Axial chest CT slice 251 of 347 (counted from the lowest slice); tube voltage 120 kVp, convolution kernel B45f; slices 1.00 mm thick, image width 320 mm.
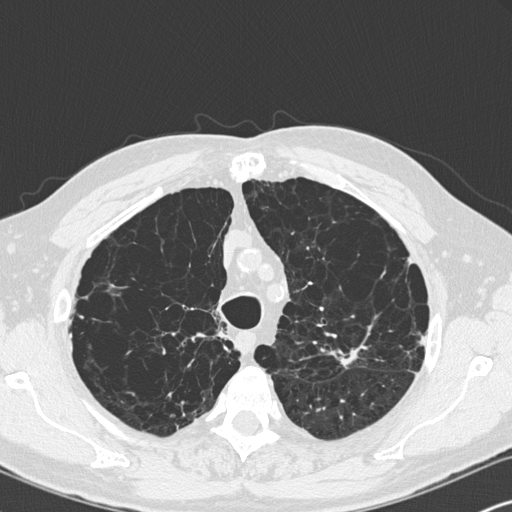
Pulmonary nodule at left=339, top=348, right=358, bottom=369 (box = that reader's outline on this slice), outlined by one of the four readers; longest diameter on this slice 14.8 mm. That reader's ratings, for the whole nodule: texture 5/5 (solid); margin 4/5; sphericity 3/5 (ovoid); calcification absent; internal structure soft tissue; subtlety 5/5; malignancy likelihood 4/5. Scale key (1–5): texture non-solid→solid, margin indistinct→circumscribed, sphericity linear→round, subtlety extremely subtle→obvious, malignancy likelihood highly unlikely→highly suspicious of cancer. Box edges are in pixels from the top-left corner of the image.